Axial slice 72 of 109 of a chest CT (slice 1 is the lowest), reconstructed with the LUNG kernel at 120 kVp; 2.50 mm slice thickness and 340 mm image width.
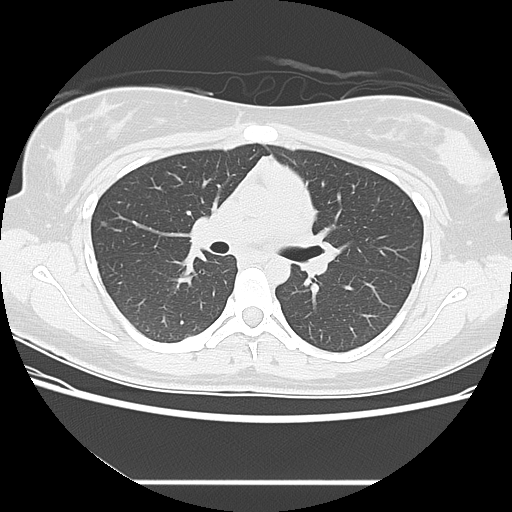
Pulmonary nodule, outlined by all four readers. Box on this slice left=100, top=220, right=108, bottom=227, the union of the readers' outlines on this slice; longest diameter on this slice 4.3–5.2 mm across the four outlines. The readers' ratings, as ranges where they differ, for the whole nodule: texture 5/5 (solid) from all four readers; margin from 4/5 to 5/5 (circumscribed) across the four readers; sphericity from 4/5 to 5/5 (round) across the four readers; calcification absent from all four readers; internal structure soft tissue, all four readers agreeing; subtlety from 3/5 to 5/5 across the four readers; malignancy likelihood rated between 2 and 3 out of 5 by the four readers. Scale key (1–5): texture non-solid→solid, margin indistinct→circumscribed, sphericity linear→round, subtlety extremely subtle→obvious, malignancy likelihood highly unlikely→highly suspicious of cancer. Box edges are in pixels from the top-left corner of the image.